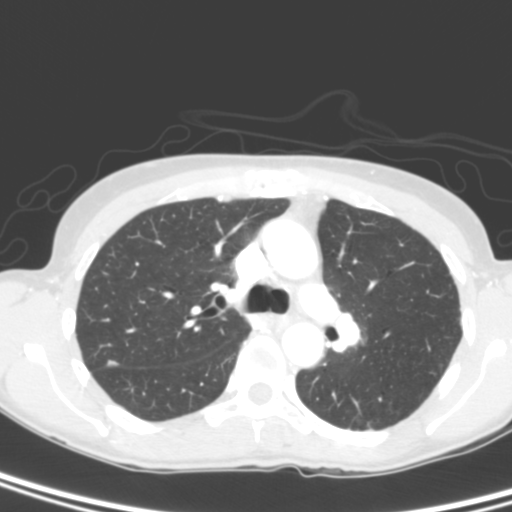
Axial slice 184 of 280 of a chest CT (slice 1 is the lowest), reconstructed with the B kernel at 120 kVp; 2.00 mm slice thickness and 293 mm image width.
Pulmonary nodule outlined by all four readers; box left=105, top=359, right=119, bottom=367 (the union of the readers' outlines on this slice); median longest diameter on this slice 7.3 mm (readers' outlines 4.7–8.5 mm). Median ratings and the readers' spread, for the whole nodule: texture 5/5 (solid) at the median of four readers, spread 4/5 to 5/5 (solid); median margin 4/5 (readers ranged 4/5 to 5/5 (circumscribed)); median sphericity 3/5 (ovoid) (readers ranged 3/5 (ovoid) to 5/5 (round)); calcification absent, all four readers agreeing; internal structure soft tissue from all four readers; median subtlety 4.5/5 (readers ranged 2–5); malignancy likelihood 2.5/5 at the median of four readers, spread 2–4. Scale key (1–5): texture non-solid→solid, margin indistinct→circumscribed, sphericity linear→round, subtlety extremely subtle→obvious, malignancy likelihood highly unlikely→highly suspicious of cancer. Box edges are in pixels from the top-left corner of the image.